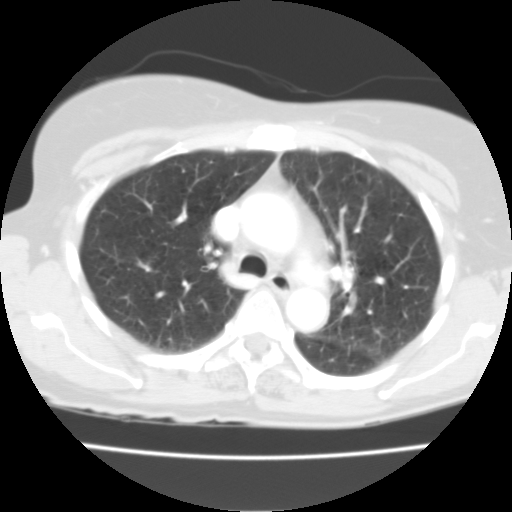
Axial chest CT slice 58 of 90 (counted from the lowest slice); 3.00 mm thick, image width 296 mm. This slice carries no reader outline of a nodule 3 mm or larger.
Tube voltage 135 kVp; convolution kernel FC01.